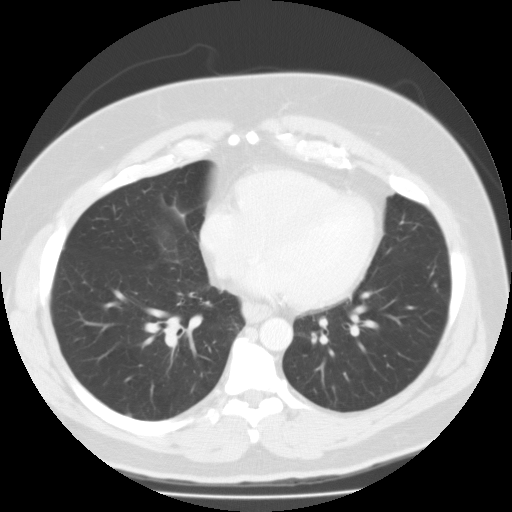
Axial slice 59 of 126 of a chest CT (slice 1 is the lowest), reconstructed with the FC01 kernel at 135 kVp; 3.00 mm slice thickness and 381 mm image width.
Pulmonary nodule outlined by all four readers, three of them on this slice; box left=434, top=283, right=437, bottom=287 (the union of the readers' outlines on this slice); the three outlines give a longest diameter on this slice between 2.1 and 3.7 mm. The readers' ratings, as ranges where they differ, for the whole nodule: texture 5/5 (solid) from all four readers; margin from 4/5 to 5/5 (circumscribed) across the four readers; sphericity from 4/5 to 5/5 (round) across the four readers; calcification solid calcification from all four readers; internal structure soft tissue from all four readers; subtlety rated between 4 and 5 out of 5 by the four readers; malignancy likelihood 1/5, all four readers agreeing. Scale key (1–5): texture non-solid→solid, margin indistinct→circumscribed, sphericity linear→round, subtlety extremely subtle→obvious, malignancy likelihood highly unlikely→highly suspicious of cancer. Box edges are in pixels from the top-left corner of the image.